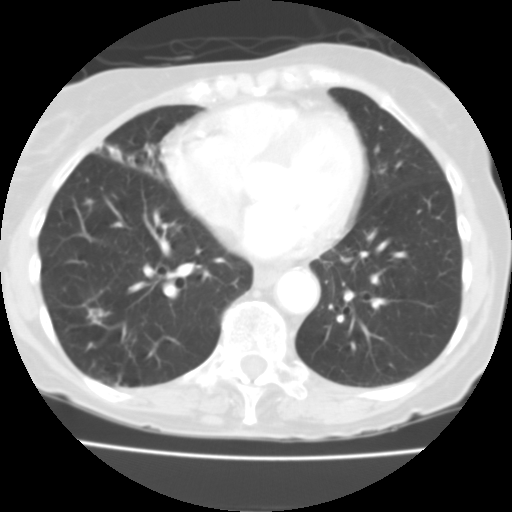
Axial chest CT slice 43 of 108 (counted from the lowest slice); tube voltage 135 kVp, convolution kernel FC01; slices 3.00 mm thick, image width 289 mm.
Pulmonary nodule outlined by two of the four readers; box left=87, top=308, right=103, bottom=321 (the union of the readers' outlines on this slice); median longest diameter on this slice 9.4 mm (readers' outlines 9.1–9.7 mm). Median ratings and the readers' spread, for the whole nodule: texture 4/5 at the median of two readers, spread 3/5 (part-solid) to 5/5 (solid); margin 3/5, both readers agreeing; median sphericity 4/5 (readers ranged 3/5 (ovoid) to 5/5 (round)); calcification absent, both readers agreeing; internal structure split among the readers: soft tissue (one), air (one); subtlety 4/5 from both readers; malignancy likelihood 3/5, both readers agreeing. Scale key (1–5): texture non-solid→solid, margin indistinct→circumscribed, sphericity linear→round, subtlety extremely subtle→obvious, malignancy likelihood highly unlikely→highly suspicious of cancer. Box edges are in pixels from the top-left corner of the image.